Axial slice 259 of 351 of a chest CT (slice 1 is the lowest), reconstructed with the B70f kernel at 120 kVp; 2.00 mm slice thickness and 329 mm image width.
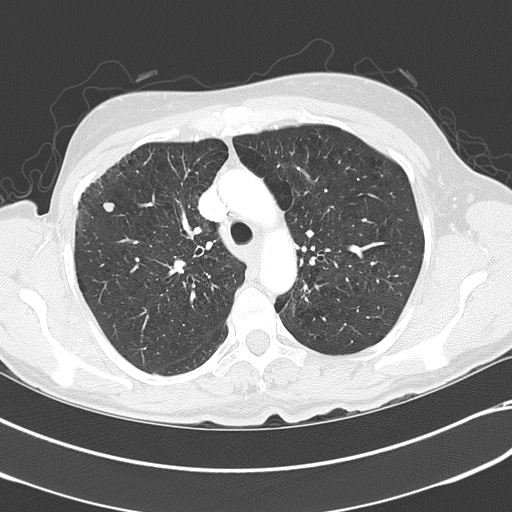
Pulmonary nodule at left=103, top=202, right=115, bottom=212 (box = the union of the readers' outlines on this slice), outlined by all four readers; longest diameter on this slice 8.0 mm on average over the four outlines (7.7–8.4 mm). Ratings, by the readers' most common answer with dissent counted, for the whole nodule: most readers (three of four) put texture at 5/5 (solid), others 1/5 (non-solid) (one); margin 5/5 (circumscribed), all four readers agreeing; sphericity split among the readers: 3/5 (ovoid) (two), 4/5 (two); calcification absent, all four readers agreeing; internal structure soft tissue from all four readers; subtlety 5/5 from all four readers; most readers (three of four) put malignancy likelihood at 3/5, others 4/5 (one). Scale key (1–5): texture non-solid→solid, margin indistinct→circumscribed, sphericity linear→round, subtlety extremely subtle→obvious, malignancy likelihood highly unlikely→highly suspicious of cancer. Box edges are in pixels from the top-left corner of the image.